Axial chest CT slice 105 of 268 (counted from the lowest slice); tube voltage 120 kVp, convolution kernel BONE; slices 1.25 mm thick, image width 360 mm.
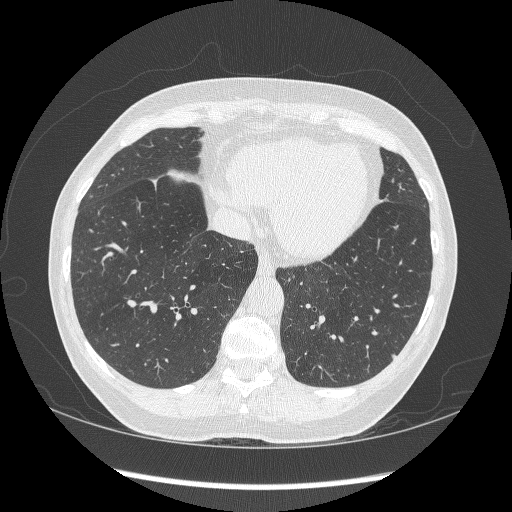
Pulmonary nodule outlined by all four readers; box left=391, top=354, right=397, bottom=360 (the union of the readers' outlines on this slice); median longest diameter on this slice 4.3 mm (readers' outlines 3.6–4.7 mm). Ratings, median across the readers with their spread, for the whole nodule: texture 5/5 (solid), all four readers agreeing; margin 5/5 (circumscribed) at the median of four readers, spread 4/5 to 5/5 (circumscribed); sphericity 4.5/5 at the median of four readers, spread 4/5 to 5/5 (round); calcification absent, all four readers agreeing; internal structure soft tissue from all four readers; median subtlety 4/5 (readers ranged 3–5); malignancy likelihood 3/5 at the median of four readers, spread 2–3. Scale key (1–5): texture non-solid→solid, margin indistinct→circumscribed, sphericity linear→round, subtlety extremely subtle→obvious, malignancy likelihood highly unlikely→highly suspicious of cancer. Box edges are in pixels from the top-left corner of the image.